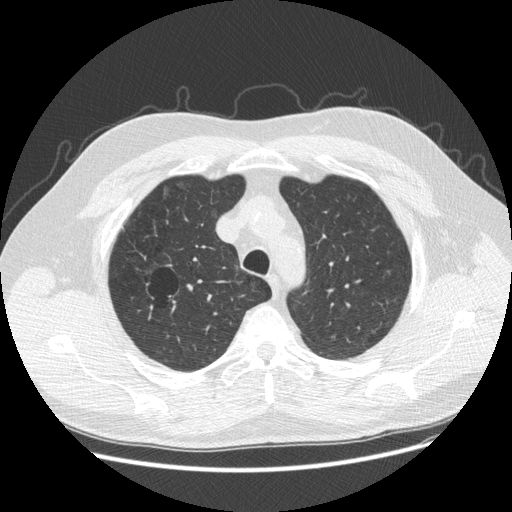
This is axial slice 384 of 481 (slice 1 is the lowest) of a chest CT; the image is 380 mm wide and the slice is 1.25 mm thick. Pulmonary nodule at left=163, top=186, right=168, bottom=196 (box = the one reader's outline on this slice), outlined by two of the four readers, one of them on this slice; longest diameter on this slice 7.6 mm. The readers' ratings, as ranges where they differ, for the whole nodule: texture from 3/5 (part-solid) to 4/5 across the two readers; margin from 2/5 to 4/5 across the two readers; sphericity from 2/5 to 3/5 (ovoid) across the two readers; calcification absent from both readers; internal structure soft tissue, both readers agreeing; subtlety rated between 1 and 3 out of 5 by the two readers; malignancy likelihood from 2/5 to 4/5 across the two readers. Scale key (1–5): texture non-solid→solid, margin indistinct→circumscribed, sphericity linear→round, subtlety extremely subtle→obvious, malignancy likelihood highly unlikely→highly suspicious of cancer. Box edges are in pixels from the top-left corner of the image.
Scan settings: 120 kVp, STANDARD reconstruction kernel.